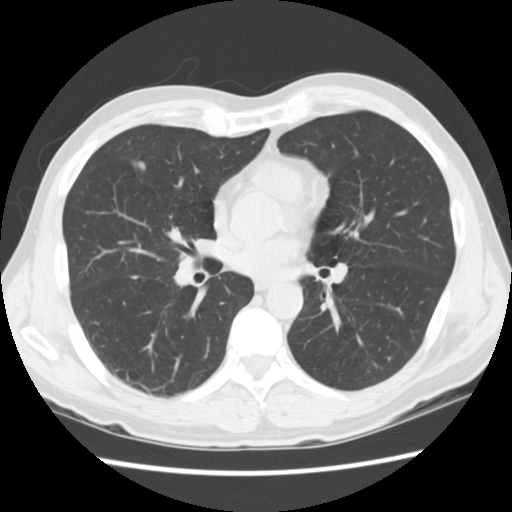
Slice 77/161 of a chest CT, counting up from the lowest; image width 340 mm, slice thickness 2.50 mm. Pulmonary nodule outlined by all four readers; box left=132, top=159, right=146, bottom=170 (the union of the readers' outlines on this slice); median longest diameter on this slice 9.0 mm (readers' outlines 7.6–10.1 mm). Ratings, median across the readers with their spread, for the whole nodule: texture 5/5 (solid) from all four readers; median margin 4/5 (readers ranged 4/5 to 5/5 (circumscribed)); median sphericity 3.5/5 (readers ranged 2/5 to 5/5 (round)); calcification absent from all four readers; internal structure soft tissue, all four readers agreeing; subtlety 4/5 at the median of four readers, spread 3–5; median malignancy likelihood 3/5 (readers ranged 2–4). Scale key (1–5): texture non-solid→solid, margin indistinct→circumscribed, sphericity linear→round, subtlety extremely subtle→obvious, malignancy likelihood highly unlikely→highly suspicious of cancer. Box edges are in pixels from the top-left corner of the image.
Tube voltage 120 kVp; convolution kernel STANDARD.